One axial slice (105 of 133, counting up from the lowest) of a chest CT acquired at 120 kVp with the STANDARD kernel; the image is 400 mm wide and the slice is 2.50 mm thick.
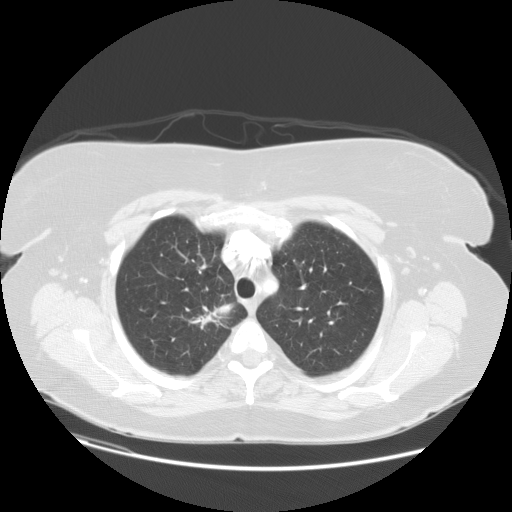
Pulmonary nodule at left=190, top=302, right=234, bottom=328 (box = the union of the readers' outlines on this slice), outlined by all four readers; median longest diameter on this slice 30.0 mm (readers' outlines 26.0–36.4 mm). Ratings, median across the readers with their spread, for the whole nodule: texture 4.5/5 at the median of four readers, spread 3/5 (part-solid) to 5/5 (solid); margin 3/5 at the median of four readers, spread 1/5 (indistinct) to 3/5; median sphericity 3/5 (ovoid) (readers ranged 2/5 to 4/5); calcification absent from all four readers; internal structure soft tissue from all four readers; subtlety 5/5 from all four readers; malignancy likelihood 5/5 at the median of four readers, spread 3–5. Scale key (1–5): texture non-solid→solid, margin indistinct→circumscribed, sphericity linear→round, subtlety extremely subtle→obvious, malignancy likelihood highly unlikely→highly suspicious of cancer. Box edges are in pixels from the top-left corner of the image.